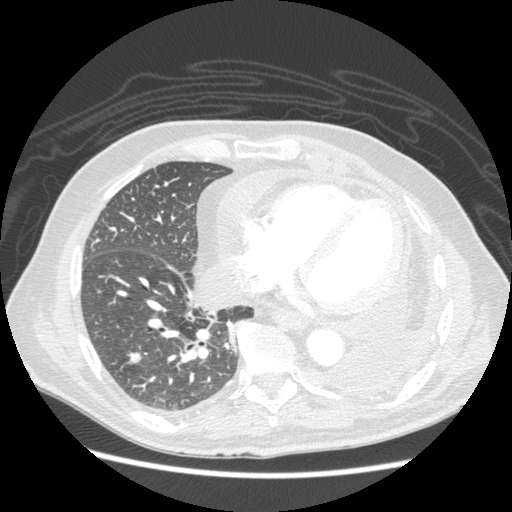
Chest CT, axial plane, 120 kVp, kernel STANDARD. Slice 84/214 from the bottom of the scan; thickness 1.25 mm; image width 360 mm.
Pulmonary nodule at left=125, top=354, right=141, bottom=364 (box = the union of the readers' outlines on this slice), outlined by two of the four readers; median longest diameter on this slice 9.8 mm (readers' outlines 8.2–11.4 mm). Median ratings and the readers' spread, for the whole nodule: median texture 4.5/5 (readers ranged 4/5 to 5/5 (solid)); margin 4/5, both readers agreeing; median sphericity 4.5/5 (readers ranged 4/5 to 5/5 (round)); calcification absent from both readers; internal structure soft tissue, both readers agreeing; subtlety 5/5, both readers agreeing; median malignancy likelihood 3.5/5 (readers ranged 3–4). Scale key (1–5): texture non-solid→solid, margin indistinct→circumscribed, sphericity linear→round, subtlety extremely subtle→obvious, malignancy likelihood highly unlikely→highly suspicious of cancer. Box edges are in pixels from the top-left corner of the image.